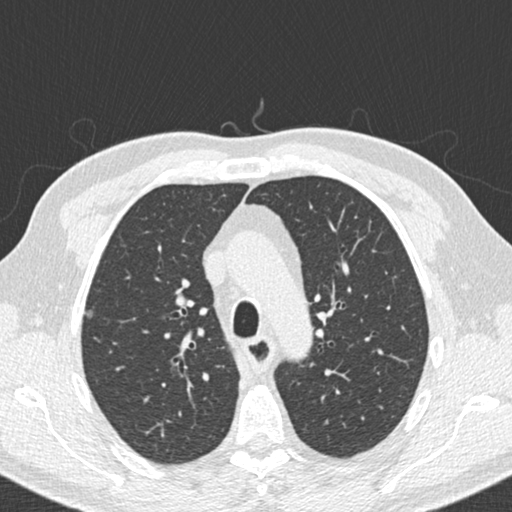
Axial slice 144 of 197 of a chest CT (slice 1 is the lowest), reconstructed with the B30f kernel at 120 kVp; 2.00 mm slice thickness and 320 mm image width.
Pulmonary nodule at left=86, top=309, right=94, bottom=320 (box = the union of the readers' outlines on this slice), outlined by all four readers; the four outlines give a longest diameter on this slice between 5.9 and 6.8 mm. Ratings across the readers, for the whole nodule: texture from 4/5 to 5/5 (solid) across the four readers; margin from 2/5 to 5/5 (circumscribed) across the four readers; sphericity from 3/5 (ovoid) to 5/5 (round) across the four readers; calcification absent from all four readers; internal structure soft tissue from all four readers; subtlety from 3/5 to 5/5 across the four readers; malignancy likelihood 2–3/5 (the readers disagree). Scale key (1–5): texture non-solid→solid, margin indistinct→circumscribed, sphericity linear→round, subtlety extremely subtle→obvious, malignancy likelihood highly unlikely→highly suspicious of cancer. Box edges are in pixels from the top-left corner of the image.